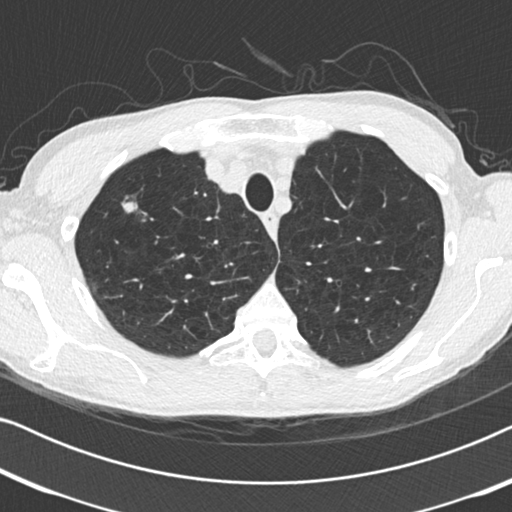
Axial slice 190 of 225 of a chest CT (slice 1 is the lowest), reconstructed with the B30f kernel at 120 kVp; 2.00 mm slice thickness and 330 mm image width.
Pulmonary nodule at left=122, top=202, right=138, bottom=215 (box = the union of the readers' outlines on this slice), outlined by all four readers; longest diameter on this slice 9.5 mm on average over the four outlines (8.2–10.8 mm). Ratings, by the readers' most common answer with dissent counted, for the whole nodule: texture split among the readers: 4/5 (two), 5/5 (solid) (two); margin 4/5 by three of four readers; the rest gave 2/5 (one); most readers (three of four) put sphericity at 4/5, others 3/5 (ovoid) (one); calcification absent from all four readers; internal structure soft tissue, all four readers agreeing; subtlety 5/5 from all four readers; malignancy likelihood 4/5 by two of four readers; the rest gave 3/5 (one), 5/5 (one). Scale key (1–5): texture non-solid→solid, margin indistinct→circumscribed, sphericity linear→round, subtlety extremely subtle→obvious, malignancy likelihood highly unlikely→highly suspicious of cancer. Box edges are in pixels from the top-left corner of the image.